One axial slice (119 of 143, counting up from the lowest) of a chest CT acquired at 120 kVp with the STANDARD kernel; the image is 440 mm wide and the slice is 2.50 mm thick.
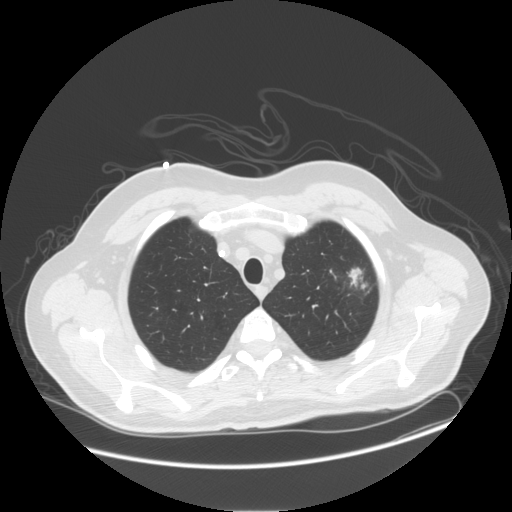
Pulmonary nodule, outlined by all four readers. Box on this slice left=346, top=266, right=368, bottom=291, the union of the readers' outlines on this slice; longest diameter on this slice 21.7 mm on average over the four outlines (18.9–23.9 mm). The readers' prevailing ratings and who disagreed, for the whole nodule: texture 5/5 (solid) by three of four readers; the rest gave 4/5 (one); margin split among the readers: 4/5 (two), 5/5 (circumscribed) (two); sphericity 5/5 (round) by three of four readers; the rest gave 3/5 (ovoid) (one); calcification absent, all four readers agreeing; internal structure soft tissue from all four readers; subtlety 5/5 by three of four readers; the rest gave 3/5 (one); malignancy likelihood 5/5 by three of four readers; the rest gave 2/5 (one). Scale key (1–5): texture non-solid→solid, margin indistinct→circumscribed, sphericity linear→round, subtlety extremely subtle→obvious, malignancy likelihood highly unlikely→highly suspicious of cancer. Box edges are in pixels from the top-left corner of the image.